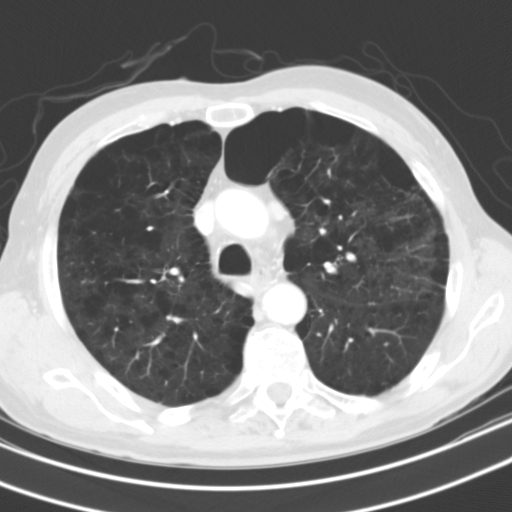
Axial slice 109 of 150 of a chest CT (slice 1 is the lowest), reconstructed with the B31s kernel at 130 kVp; 3.00 mm slice thickness and 321 mm image width.
The readers outlined no nodule of 3 mm or more on this slice.